Chest CT, axial plane, 120 kVp, kernel STANDARD. Slice 349/445 from the bottom of the scan; thickness 1.25 mm; image width 330 mm.
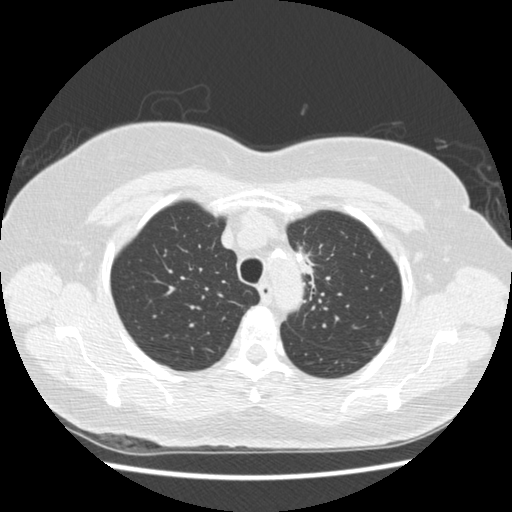
Two pulmonary nodules on this slice, listed from the image's left to its right. (1) Pulmonary nodule outlined by one of the four readers; box left=297, top=248, right=313, bottom=274 (that reader's outline on this slice); longest diameter on this slice 18.5 mm. Ratings by that reader, for the whole nodule: texture 5/5 (solid); margin 2/5; sphericity 2/5; calcification absent; internal structure soft tissue; subtlety 5/5; malignancy likelihood 4/5. (2) Pulmonary nodule outlined by all four readers, three of them on this slice; box left=375, top=339, right=381, bottom=346 (the union of the readers' outlines on this slice); median longest diameter on this slice 3.8 mm (readers' outlines 3.5–4.9 mm). Median ratings and the readers' spread, for the whole nodule: median texture 2/5 (readers ranged 1/5 (non-solid) to 4/5); margin 4/5 at the median of four readers, spread 2/5 to 5/5 (circumscribed); sphericity 4/5 at the median of four readers, spread 3/5 (ovoid) to 5/5 (round); calcification absent, all four readers agreeing; internal structure soft tissue from all four readers; median subtlety 3/5 (readers ranged 3–5); median malignancy likelihood 4/5 (readers ranged 2–5). Scale key (1–5): texture non-solid→solid, margin indistinct→circumscribed, sphericity linear→round, subtlety extremely subtle→obvious, malignancy likelihood highly unlikely→highly suspicious of cancer. Box edges are in pixels from the top-left corner of the image.